Axial chest CT slice 37 of 111 (counted from the lowest slice); tube voltage 135 kVp, convolution kernel FC01; slices 3.00 mm thick, image width 366 mm.
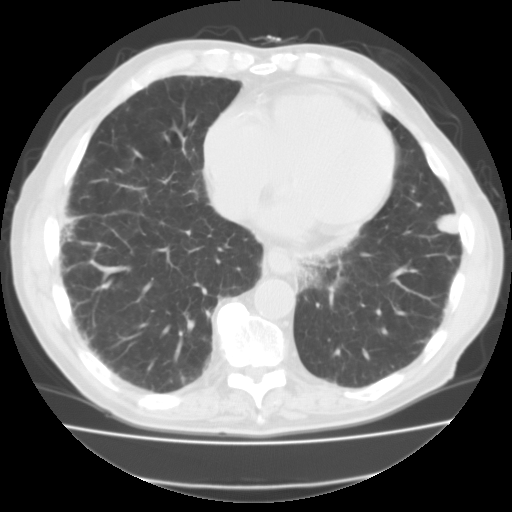
Pulmonary nodule, outlined by all four readers. Box on this slice left=435, top=213, right=458, bottom=236, the union of the readers' outlines on this slice; longest diameter on this slice 17.0–18.6 mm across the four outlines. The readers' ratings, as ranges where they differ, for the whole nodule: texture 5/5 (solid) from all four readers; margin from 4/5 to 5/5 (circumscribed) across the four readers; sphericity from 3/5 (ovoid) to 5/5 (round) across the four readers; calcification absent, all four readers agreeing; internal structure soft tissue from all four readers; subtlety 5/5, all four readers agreeing; malignancy likelihood rated between 2 and 5 out of 5 by the four readers. Scale key (1–5): texture non-solid→solid, margin indistinct→circumscribed, sphericity linear→round, subtlety extremely subtle→obvious, malignancy likelihood highly unlikely→highly suspicious of cancer. Box edges are in pixels from the top-left corner of the image.